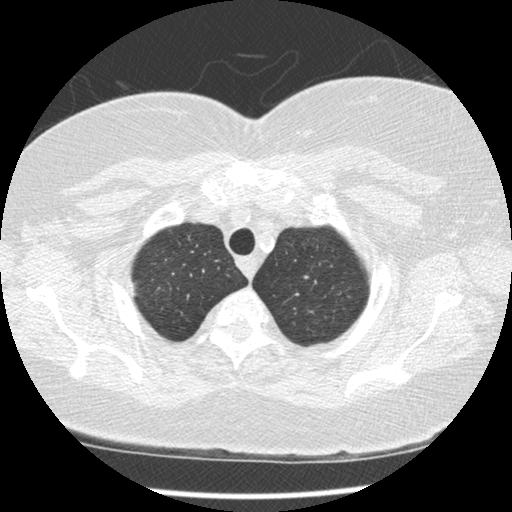
This is axial slice 322 of 375 (slice 1 is the lowest) of a chest CT; the image is 320 mm wide and the slice is 1.25 mm thick. Pulmonary nodule at left=127, top=278, right=132, bottom=296 (box = the one reader's outline on this slice), outlined by all four readers, one of them on this slice; longest diameter on this slice 11.4 mm. Ratings, by the readers' most common answer with dissent counted, for the whole nodule: texture 5/5 (solid) by three of four readers; the rest gave 4/5 (one); margin 4/5 by two of four readers; the rest gave 3/5 (one), 5/5 (circumscribed) (one); sphericity split among the readers: 2/5 (one), 3/5 (ovoid) (one), 4/5 (one), 5/5 (round) (one); calcification absent from all four readers; internal structure soft tissue, all four readers agreeing; subtlety 5/5, all four readers agreeing; malignancy likelihood 5/5 by three of four readers; the rest gave 3/5 (one). Scale key (1–5): texture non-solid→solid, margin indistinct→circumscribed, sphericity linear→round, subtlety extremely subtle→obvious, malignancy likelihood highly unlikely→highly suspicious of cancer. Box edges are in pixels from the top-left corner of the image.
Tube voltage 120 kVp; convolution kernel STANDARD.